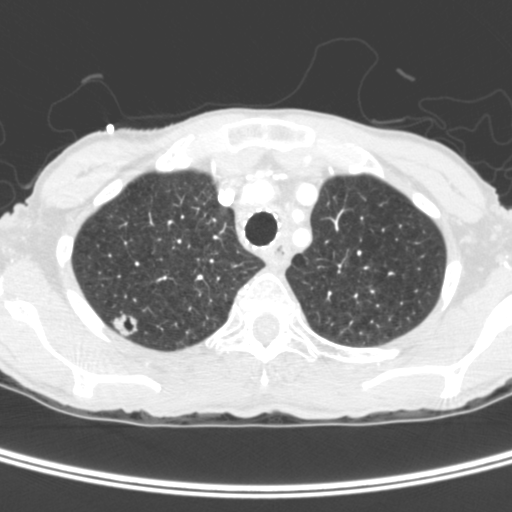
This is axial slice 321 of 400 (slice 1 is the lowest) of a chest CT; the image is 270 mm wide and the slice is 1.50 mm thick. Pulmonary nodule outlined by three of the four readers; box left=112, top=311, right=138, bottom=337 (the union of the readers' outlines on this slice); median longest diameter on this slice 14.6 mm (readers' outlines 14.0–14.7 mm). Median ratings and the readers' spread, for the whole nodule: median texture 5/5 (solid) (readers ranged 3/5 (part-solid) to 5/5 (solid)); margin 4/5 from all three readers; sphericity 5/5 (round) at the median of three readers, spread 4/5 to 5/5 (round); calcification absent, all three readers agreeing; internal structure: soft tissue (two), air (one); subtlety 5/5 from all three readers; malignancy likelihood 5/5 at the median of three readers, spread 4–5. Scale key (1–5): texture non-solid→solid, margin indistinct→circumscribed, sphericity linear→round, subtlety extremely subtle→obvious, malignancy likelihood highly unlikely→highly suspicious of cancer. Box edges are in pixels from the top-left corner of the image.
Tube voltage 120 kVp; convolution kernel C.